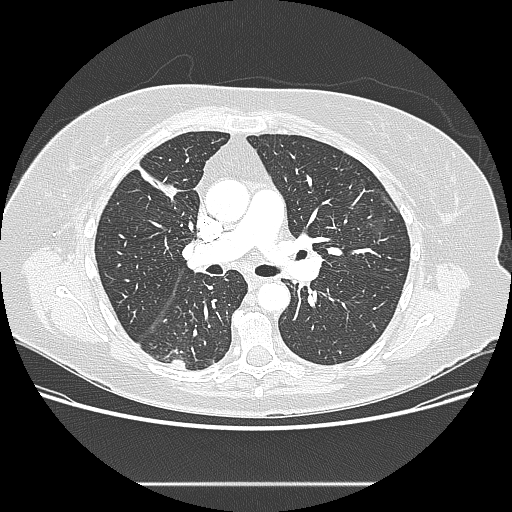
Axial chest CT slice 142 of 238 (counted from the lowest slice); 1.25 mm thick, image width 380 mm. Pulmonary nodule at left=169, top=359, right=186, bottom=370 (box = the union of the readers' outlines on this slice), outlined by all four readers; median longest diameter on this slice 12.1 mm (readers' outlines 10.0–13.6 mm). Median ratings and the readers' spread, for the whole nodule: texture 5/5 (solid) from all four readers; median margin 5/5 (circumscribed) (readers ranged 4/5 to 5/5 (circumscribed)); sphericity 5/5 (round) at the median of four readers, spread 3/5 (ovoid) to 5/5 (round); calcification absent, all four readers agreeing; internal structure soft tissue, all four readers agreeing; median subtlety 4.5/5 (readers ranged 3–5); malignancy likelihood 3/5 at the median of four readers, spread 2–4. Scale key (1–5): texture non-solid→solid, margin indistinct→circumscribed, sphericity linear→round, subtlety extremely subtle→obvious, malignancy likelihood highly unlikely→highly suspicious of cancer. Box edges are in pixels from the top-left corner of the image.
Tube voltage 120 kVp; convolution kernel LUNG.